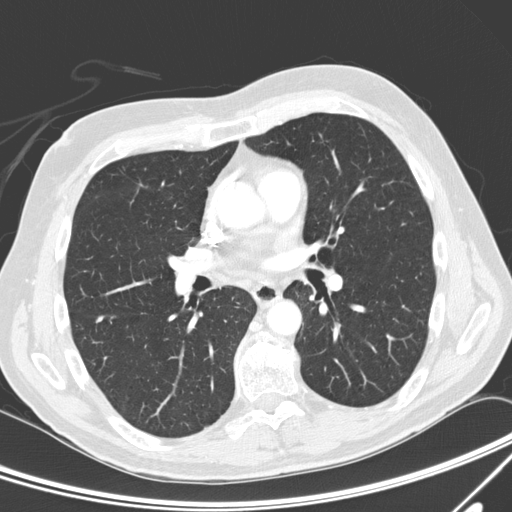
Axial chest CT slice 142 of 300 (counted from the lowest slice); tube voltage 120 kVp, convolution kernel D; slices 2.00 mm thick, image width 347 mm.
Pulmonary nodule outlined by one of the four readers; box left=95, top=316, right=103, bottom=323 (that reader's outline on this slice); longest diameter on this slice 7.2 mm. That reader's ratings, for the whole nodule: texture 5/5 (solid); margin 5/5 (circumscribed); sphericity 2/5; calcification absent; internal structure soft tissue; subtlety 4/5; malignancy likelihood 2/5. Scale key (1–5): texture non-solid→solid, margin indistinct→circumscribed, sphericity linear→round, subtlety extremely subtle→obvious, malignancy likelihood highly unlikely→highly suspicious of cancer. Box edges are in pixels from the top-left corner of the image.